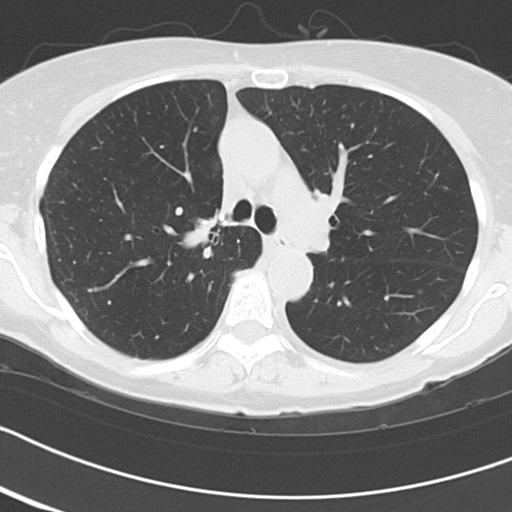
Axial chest CT slice 71 of 103 (counted from the lowest slice); tube voltage 120 kVp, convolution kernel B45f; slices 3.00 mm thick, image width 290 mm.
No nodule of 3 mm or larger was outlined by any of the four readers on this slice.